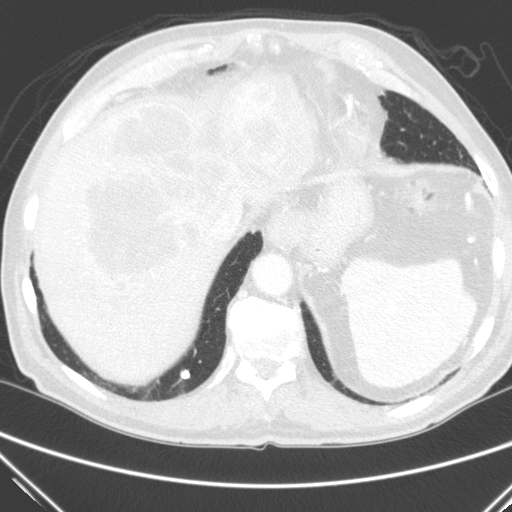
Chest CT, axial plane, 120 kVp, kernel C. Slice 44/290 from the bottom of the scan; thickness 2.00 mm; image width 349 mm.
Pulmonary nodule, outlined by three of the four readers. Box on this slice left=178, top=370, right=190, bottom=379, the union of the readers' outlines on this slice; longest diameter on this slice 8.1 mm on average over the three outlines (7.8–8.6 mm). The readers' prevailing ratings and who disagreed, for the whole nodule: texture 5/5 (solid) from all three readers; margin 5/5 (circumscribed) from all three readers; sphericity 5/5 (round) by two of three readers; the rest gave 4/5 (one); calcification absent by two of three readers, solid calcification (one); internal structure soft tissue, all three readers agreeing; subtlety 5/5 from all three readers; malignancy likelihood 1/5 by two of three readers; the rest gave 3/5 (one). Scale key (1–5): texture non-solid→solid, margin indistinct→circumscribed, sphericity linear→round, subtlety extremely subtle→obvious, malignancy likelihood highly unlikely→highly suspicious of cancer. Box edges are in pixels from the top-left corner of the image.